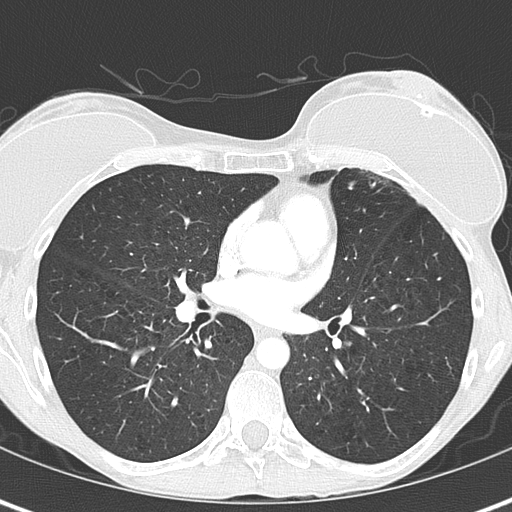
Chest CT, axial plane, 120 kVp, kernel B70f. Slice 200/345 from the bottom of the scan; thickness 2.00 mm; image width 277 mm.
Pulmonary nodule at left=343, top=341, right=353, bottom=346 (box = the union of the readers' outlines on this slice), outlined by all four readers, three of them on this slice; median longest diameter on this slice 5.1 mm (readers' outlines 4.5–5.3 mm). Median ratings and the readers' spread, for the whole nodule: texture 5/5 (solid) from all four readers; margin 5/5 (circumscribed), all four readers agreeing; median sphericity 4.5/5 (readers ranged 4/5 to 5/5 (round)); calcification split among the readers: laminated calcification (two), solid calcification (two); internal structure soft tissue from all four readers; subtlety 4/5 at the median of four readers, spread 2–5; malignancy likelihood 1/5 from all four readers. Scale key (1–5): texture non-solid→solid, margin indistinct→circumscribed, sphericity linear→round, subtlety extremely subtle→obvious, malignancy likelihood highly unlikely→highly suspicious of cancer. Box edges are in pixels from the top-left corner of the image.